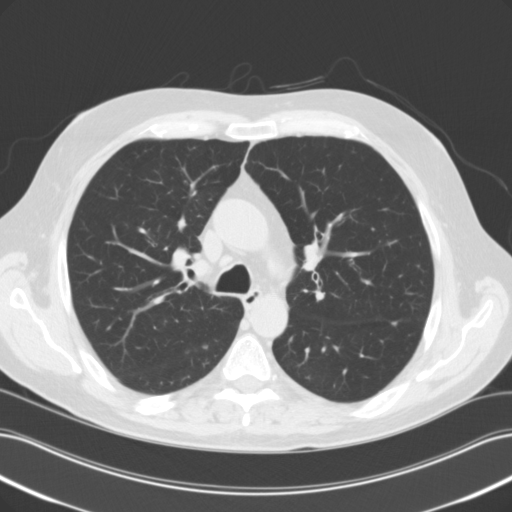
Axial chest CT slice 78 of 118 (counted from the lowest slice); tube voltage 120 kVp, convolution kernel B31f; slices 3.00 mm thick, image width 362 mm.
Pulmonary nodule, outlined by three of the four readers, two of them on this slice. Box on this slice left=202, top=345, right=208, bottom=350, the union of the readers' outlines on this slice; the two outlines give a longest diameter on this slice between 4.1 and 5.1 mm. Ratings across the readers, for the whole nodule: texture from 3/5 (part-solid) to 5/5 (solid) across the three readers; margin from 2/5 to 4/5 across the three readers; sphericity from 3/5 (ovoid) to 4/5 across the three readers; calcification absent from all three readers; internal structure soft tissue from all three readers; subtlety from 1/5 to 5/5 across the three readers; malignancy likelihood from 2/5 to 3/5 across the three readers. Scale key (1–5): texture non-solid→solid, margin indistinct→circumscribed, sphericity linear→round, subtlety extremely subtle→obvious, malignancy likelihood highly unlikely→highly suspicious of cancer. Box edges are in pixels from the top-left corner of the image.